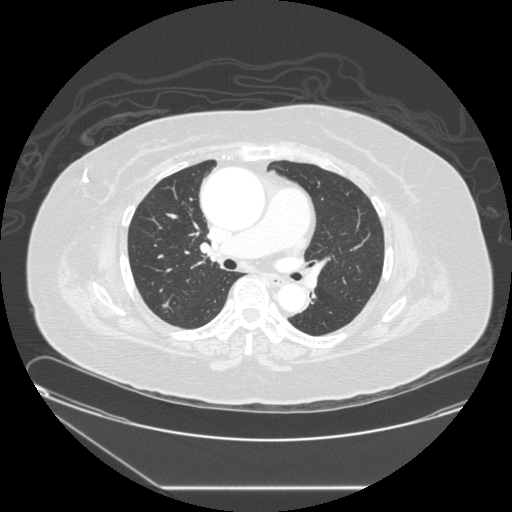
Axial slice 157 of 257 of a chest CT (slice 1 is the lowest), reconstructed with the STANDARD kernel at 120 kVp; 1.25 mm slice thickness and 436 mm image width.
Pulmonary nodule at left=163, top=303, right=168, bottom=309 (box = that reader's outline on this slice), outlined by one of the four readers; longest diameter on this slice 6.0 mm. Ratings by that reader, for the whole nodule: texture 5/5 (solid); margin 5/5 (circumscribed); sphericity 4/5; calcification absent; internal structure soft tissue; subtlety 2/5; malignancy likelihood 3/5. Scale key (1–5): texture non-solid→solid, margin indistinct→circumscribed, sphericity linear→round, subtlety extremely subtle→obvious, malignancy likelihood highly unlikely→highly suspicious of cancer. Box edges are in pixels from the top-left corner of the image.